Axial slice 185 of 506 of a chest CT (slice 1 is the lowest), reconstructed with the B30f kernel at 120 kVp; 0.75 mm slice thickness and 358 mm image width.
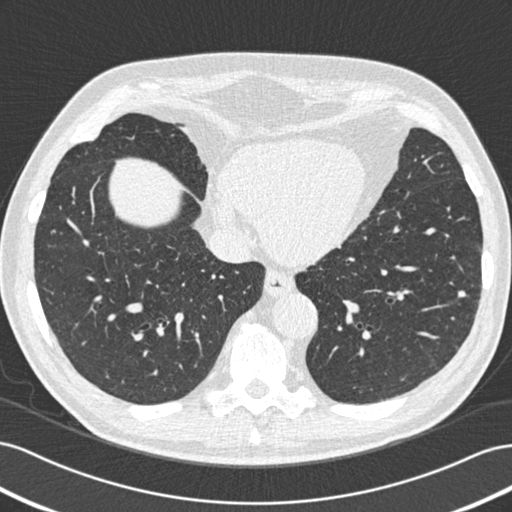
Pulmonary nodule, outlined by all four readers. Box on this slice left=458, top=290, right=466, bottom=298, the union of the readers' outlines on this slice; median longest diameter on this slice 6.3 mm (readers' outlines 6.0–6.4 mm). Ratings, median across the readers with their spread, for the whole nodule: texture 5/5 (solid) from all four readers; median margin 4.5/5 (readers ranged 3/5 to 5/5 (circumscribed)); sphericity 3/5 (ovoid) at the median of four readers, spread 3/5 (ovoid) to 5/5 (round); calcification absent from all four readers; internal structure soft tissue from all four readers; median subtlety 2.5/5 (readers ranged 2–3); malignancy likelihood 2.5/5 at the median of four readers, spread 1–3. Scale key (1–5): texture non-solid→solid, margin indistinct→circumscribed, sphericity linear→round, subtlety extremely subtle→obvious, malignancy likelihood highly unlikely→highly suspicious of cancer. Box edges are in pixels from the top-left corner of the image.